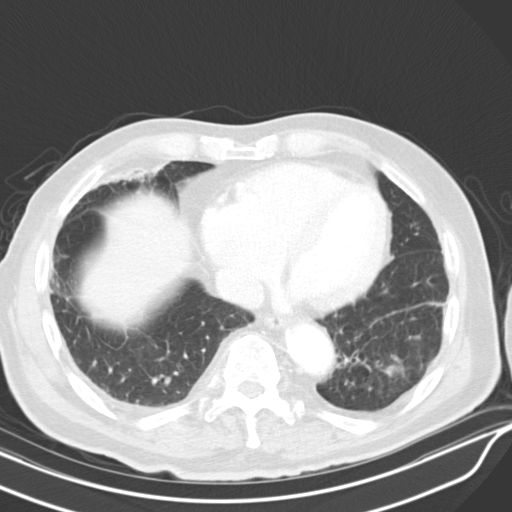
Chest CT, axial plane, 130 kVp, kernel B30s. Slice 210/319 from the bottom of the scan; thickness 4.00 mm; image width 373 mm.
Pulmonary nodule outlined by all four readers, three of them on this slice; box left=384, top=365, right=401, bottom=378 (the union of the readers' outlines on this slice); median longest diameter on this slice 10.1 mm (readers' outlines 9.1–13.4 mm). Median ratings and the readers' spread, for the whole nodule: texture 5/5 (solid) at the median of four readers, spread 3/5 (part-solid) to 5/5 (solid); median margin 2.5/5 (readers ranged 2/5 to 4/5); median sphericity 3/5 (ovoid) (readers ranged 2/5 to 4/5); calcification absent, all four readers agreeing; internal structure soft tissue from all four readers; median subtlety 4.5/5 (readers ranged 4–5); malignancy likelihood 3.5/5 at the median of four readers, spread 3–4. Scale key (1–5): texture non-solid→solid, margin indistinct→circumscribed, sphericity linear→round, subtlety extremely subtle→obvious, malignancy likelihood highly unlikely→highly suspicious of cancer. Box edges are in pixels from the top-left corner of the image.